One axial slice (119 of 253, counting up from the lowest) of a chest CT acquired at 120 kVp with the STANDARD kernel; the image is 380 mm wide and the slice is 1.25 mm thick.
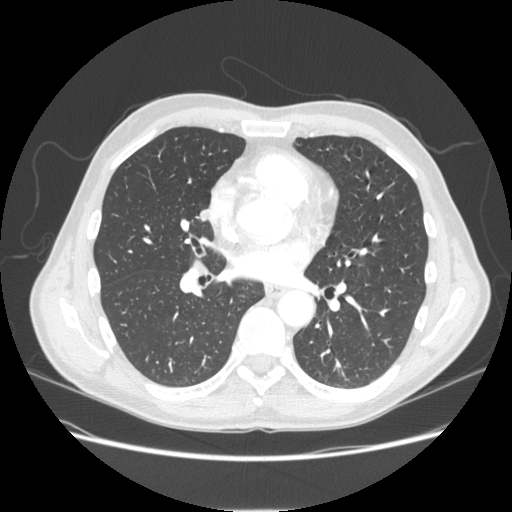
Pulmonary nodule, outlined by all four readers. Box on this slice left=200, top=209, right=209, bottom=222, the union of the readers' outlines on this slice; median longest diameter on this slice 9.0 mm (readers' outlines 8.0–9.1 mm). Ratings, median across the readers with their spread, for the whole nodule: texture 5/5 (solid), all four readers agreeing; margin 5/5 (circumscribed) from all four readers; median sphericity 4.5/5 (readers ranged 3/5 (ovoid) to 5/5 (round)); calcification absent, all four readers agreeing; internal structure soft tissue from all four readers; subtlety 3.5/5 at the median of four readers, spread 3–5; malignancy likelihood 2.5/5 at the median of four readers, spread 2–4. Scale key (1–5): texture non-solid→solid, margin indistinct→circumscribed, sphericity linear→round, subtlety extremely subtle→obvious, malignancy likelihood highly unlikely→highly suspicious of cancer. Box edges are in pixels from the top-left corner of the image.